One axial slice (39 of 156, counting up from the lowest) of a chest CT acquired at 120 kVp with the STANDARD kernel; the image is 330 mm wide and the slice is 2.50 mm thick.
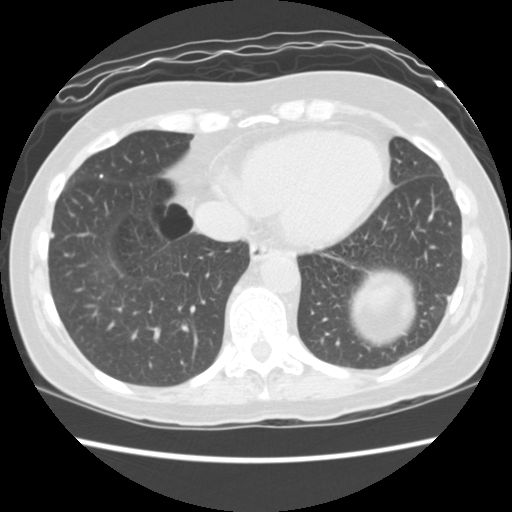
Pulmonary nodule, outlined by one of the four readers. Box on this slice left=51, top=232, right=55, bottom=238, that reader's outline on this slice; longest diameter on this slice 4.3 mm. Ratings by that reader, for the whole nodule: texture 5/5 (solid); margin 5/5 (circumscribed); sphericity 4/5; calcification solid calcification; internal structure soft tissue; subtlety 5/5; malignancy likelihood 2/5. Scale key (1–5): texture non-solid→solid, margin indistinct→circumscribed, sphericity linear→round, subtlety extremely subtle→obvious, malignancy likelihood highly unlikely→highly suspicious of cancer. Box edges are in pixels from the top-left corner of the image.